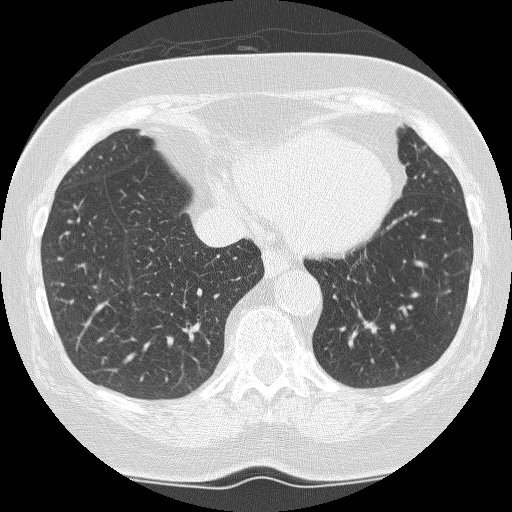
One axial slice (82 of 246, counting up from the lowest) of a chest CT acquired at 120 kVp with the BONE kernel; the image is 290 mm wide and the slice is 1.25 mm thick.
Pulmonary nodule, outlined by all four readers, two of them on this slice. Box on this slice left=364, top=322, right=377, bottom=333, the union of the readers' outlines on this slice; longest diameter on this slice 4.6–8.8 mm across the two outlines. Ratings across the readers, for the whole nodule: texture 5/5 (solid), all four readers agreeing; margin from 2/5 to 4/5 across the four readers; sphericity from 2/5 to 4/5 across the four readers; calcification absent from all four readers; internal structure soft tissue from all four readers; subtlety rated between 4 and 5 out of 5 by the four readers; malignancy likelihood rated between 3 and 5 out of 5 by the four readers. Scale key (1–5): texture non-solid→solid, margin indistinct→circumscribed, sphericity linear→round, subtlety extremely subtle→obvious, malignancy likelihood highly unlikely→highly suspicious of cancer. Box edges are in pixels from the top-left corner of the image.